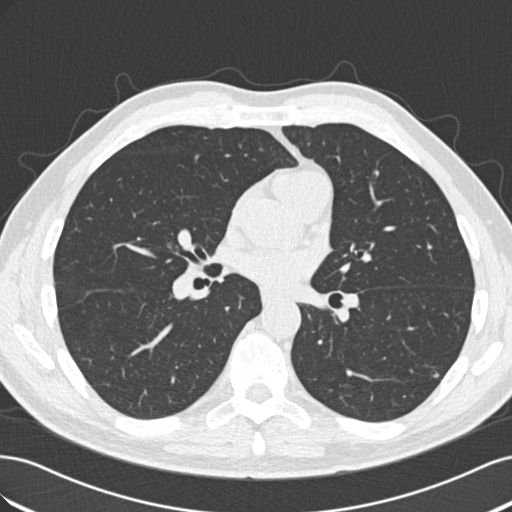
Axial chest CT slice 120 of 219 (counted from the lowest slice); tube voltage 120 kVp, convolution kernel B30f; slices 2.00 mm thick, image width 360 mm.
Pulmonary nodule at left=433, top=373, right=438, bottom=378 (box = that reader's outline on this slice), outlined by one of the four readers; longest diameter on this slice 4.1 mm. Ratings by that reader, for the whole nodule: texture 5/5 (solid); margin 5/5 (circumscribed); sphericity 4/5; calcification absent; internal structure soft tissue; subtlety 3/5; malignancy likelihood 2/5. Scale key (1–5): texture non-solid→solid, margin indistinct→circumscribed, sphericity linear→round, subtlety extremely subtle→obvious, malignancy likelihood highly unlikely→highly suspicious of cancer. Box edges are in pixels from the top-left corner of the image.